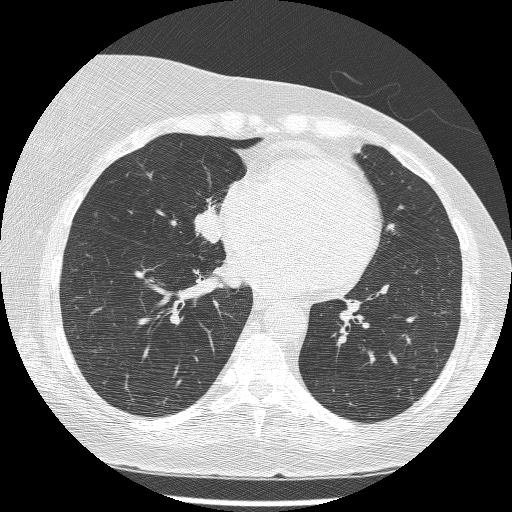
Slice 75/209 of a chest CT, counting up from the lowest; image width 316 mm, slice thickness 1.25 mm. Two pulmonary nodules on this slice, listed from the image's left to its right. (1) Pulmonary nodule, outlined by three of the four readers, one of them on this slice. Box on this slice left=93, top=211, right=97, bottom=218, the one reader's outline on this slice; longest diameter on this slice 4.5 mm. The readers' ratings, as ranges where they differ, for the whole nodule: texture 1/5 (non-solid), all three readers agreeing; margin 1/5 (indistinct), all three readers agreeing; sphericity from 3/5 (ovoid) to 4/5 across the three readers; calcification absent from all three readers; internal structure soft tissue, all three readers agreeing; subtlety rated between 1 and 3 out of 5 by the three readers; malignancy likelihood 3–5/5 (the readers disagree). (2) Pulmonary nodule, outlined by three of the four readers. Box on this slice left=194, top=206, right=223, bottom=244, the union of the readers' outlines on this slice; longest diameter on this slice 21.6–23.5 mm across the three outlines. Ratings across the readers, for the whole nodule: texture 5/5 (solid) from all three readers; margin from 4/5 to 5/5 (circumscribed) across the three readers; sphericity from 3/5 (ovoid) to 4/5 across the three readers; calcification absent, all three readers agreeing; internal structure soft tissue, all three readers agreeing; subtlety 5/5 from all three readers; malignancy likelihood 5/5, all three readers agreeing. Scale key (1–5): texture non-solid→solid, margin indistinct→circumscribed, sphericity linear→round, subtlety extremely subtle→obvious, malignancy likelihood highly unlikely→highly suspicious of cancer. Box edges are in pixels from the top-left corner of the image.
Scan settings: 120 kVp, BONE reconstruction kernel.